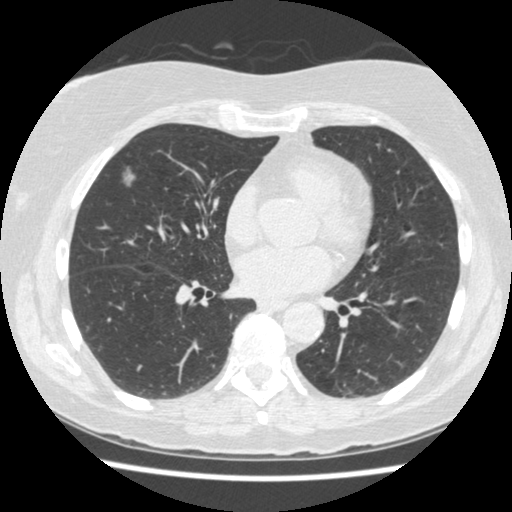
Axial slice 218 of 474 of a chest CT (slice 1 is the lowest), reconstructed with the STANDARD kernel at 120 kVp; 1.25 mm slice thickness and 320 mm image width.
Pulmonary nodule, outlined by all four readers. Box on this slice left=121, top=166, right=137, bottom=188, the union of the readers' outlines on this slice; longest diameter on this slice 10.7–13.7 mm across the four outlines. The readers' ratings, as ranges where they differ, for the whole nodule: texture from 2/5 to 3/5 (part-solid) across the four readers; margin from 1/5 (indistinct) to 3/5 across the four readers; sphericity from 2/5 to 5/5 (round) across the four readers; calcification absent from all four readers; internal structure soft tissue from all four readers; subtlety from 3/5 to 5/5 across the four readers; malignancy likelihood from 3/5 to 5/5 across the four readers. Scale key (1–5): texture non-solid→solid, margin indistinct→circumscribed, sphericity linear→round, subtlety extremely subtle→obvious, malignancy likelihood highly unlikely→highly suspicious of cancer. Box edges are in pixels from the top-left corner of the image.